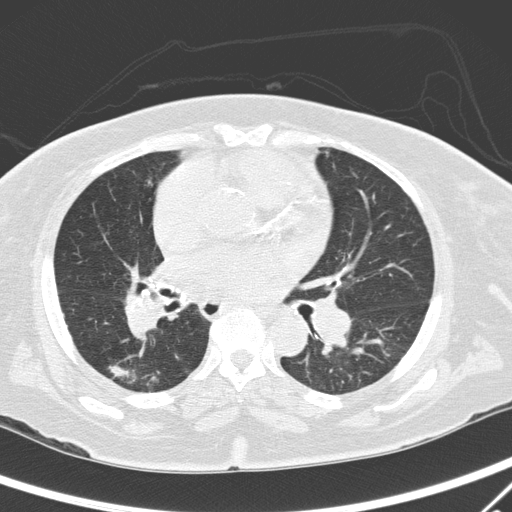
Axial chest CT slice 159 of 295 (counted from the lowest slice); 2.00 mm thick, image width 349 mm. Pulmonary nodule at left=107, top=362, right=158, bottom=391 (box = that reader's outline on this slice), outlined by one of the four readers; longest diameter on this slice 36.4 mm. That reader's ratings, for the whole nodule: texture 4/5; margin 1/5 (indistinct); sphericity 3/5 (ovoid); calcification absent; internal structure soft tissue; subtlety 5/5; malignancy likelihood 5/5. Scale key (1–5): texture non-solid→solid, margin indistinct→circumscribed, sphericity linear→round, subtlety extremely subtle→obvious, malignancy likelihood highly unlikely→highly suspicious of cancer. Box edges are in pixels from the top-left corner of the image.
Tube voltage 120 kVp; convolution kernel D.